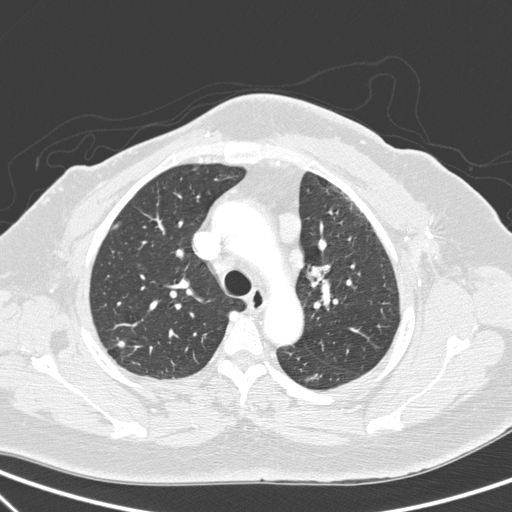
Axial slice 210 of 272 of a chest CT (slice 1 is the lowest), reconstructed with the D kernel at 140 kVp; 1.00 mm slice thickness and 346 mm image width.
Pulmonary nodule at left=117, top=341, right=125, bottom=348 (box = the union of the readers' outlines on this slice), outlined by all four readers; longest diameter on this slice 5.1 mm on average over the four outlines (4.5–5.4 mm). Ratings, by the readers' most common answer with dissent counted, for the whole nodule: most readers (three of four) put texture at 5/5 (solid), others 4/5 (one); most readers (three of four) put margin at 4/5, others 3/5 (one); sphericity 4/5 by three of four readers; the rest gave 3/5 (ovoid) (one); calcification absent, all four readers agreeing; internal structure soft tissue from all four readers; most readers (three of four) put subtlety at 5/5, others 2/5 (one); malignancy likelihood split among the readers: 2/5 (one), 3/5 (one), 4/5 (one), 5/5 (one). Scale key (1–5): texture non-solid→solid, margin indistinct→circumscribed, sphericity linear→round, subtlety extremely subtle→obvious, malignancy likelihood highly unlikely→highly suspicious of cancer. Box edges are in pixels from the top-left corner of the image.